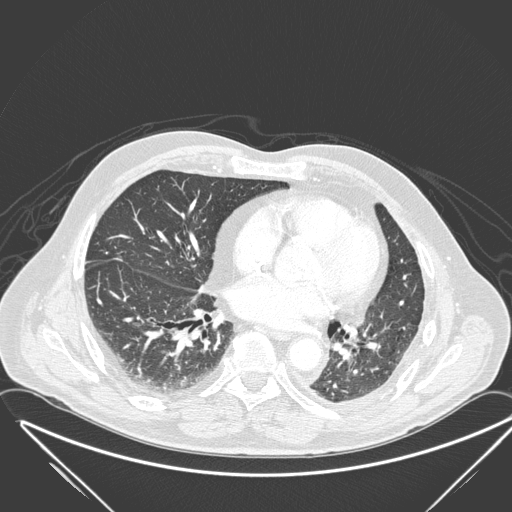
Axial chest CT slice 100 of 280 (counted from the lowest slice); tube voltage 120 kVp, convolution kernel D; slices 1.00 mm thick, image width 425 mm.
Pulmonary nodule, outlined by all four readers, one of them on this slice. Box on this slice left=116, top=257, right=122, bottom=260, the one reader's outline on this slice; longest diameter on this slice 5.2 mm. Ratings across the readers, for the whole nodule: texture 5/5 (solid) from all four readers; margin from 4/5 to 5/5 (circumscribed) across the four readers; sphericity from 3/5 (ovoid) to 5/5 (round) across the four readers; calcification split among the readers: absent (two), solid calcification (two); internal structure soft tissue from all four readers; subtlety 5/5, all four readers agreeing; malignancy likelihood 1–5/5 (the readers disagree). Scale key (1–5): texture non-solid→solid, margin indistinct→circumscribed, sphericity linear→round, subtlety extremely subtle→obvious, malignancy likelihood highly unlikely→highly suspicious of cancer. Box edges are in pixels from the top-left corner of the image.